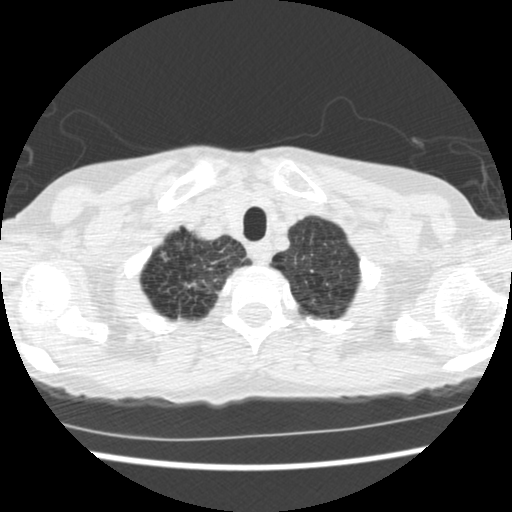
This is axial slice 481 of 541 (slice 1 is the lowest) of a chest CT; the image is 300 mm wide and the slice is 1.25 mm thick. Pulmonary nodule outlined by one of the four readers; box left=185, top=283, right=196, bottom=287 (that reader's outline on this slice); longest diameter on this slice 6.7 mm. Ratings by that reader, for the whole nodule: texture 5/5 (solid); margin 1/5 (indistinct); sphericity 2/5; calcification absent; internal structure soft tissue; subtlety 4/5; malignancy likelihood 4/5. Scale key (1–5): texture non-solid→solid, margin indistinct→circumscribed, sphericity linear→round, subtlety extremely subtle→obvious, malignancy likelihood highly unlikely→highly suspicious of cancer. Box edges are in pixels from the top-left corner of the image.
Scan settings: 120 kVp, STANDARD reconstruction kernel.